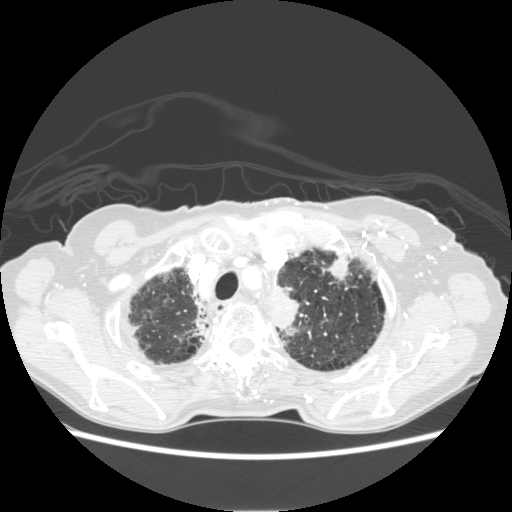
Chest CT, axial plane, 120 kVp, kernel STANDARD. Slice 110/131 from the bottom of the scan; thickness 2.50 mm; image width 360 mm.
Pulmonary nodule outlined by all four readers; box left=326, top=251, right=351, bottom=281 (the union of the readers' outlines on this slice); the four outlines give a longest diameter on this slice between 18.3 and 21.3 mm. Ratings across the readers, for the whole nodule: texture 5/5 (solid), all four readers agreeing; margin from 3/5 to 5/5 (circumscribed) across the four readers; sphericity from 3/5 (ovoid) to 5/5 (round) across the four readers; calcification absent, all four readers agreeing; internal structure soft tissue from all four readers; subtlety rated between 3 and 5 out of 5 by the four readers; malignancy likelihood 2–5/5 (the readers disagree). Scale key (1–5): texture non-solid→solid, margin indistinct→circumscribed, sphericity linear→round, subtlety extremely subtle→obvious, malignancy likelihood highly unlikely→highly suspicious of cancer. Box edges are in pixels from the top-left corner of the image.